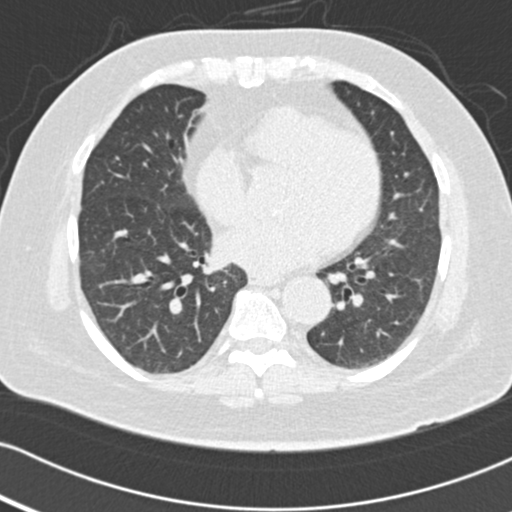
One axial slice (68 of 157, counting up from the lowest) of a chest CT acquired at 120 kVp with the B30f kernel; the image is 320 mm wide and the slice is 2.00 mm thick.
This slice carries no reader outline of a nodule 3 mm or larger.